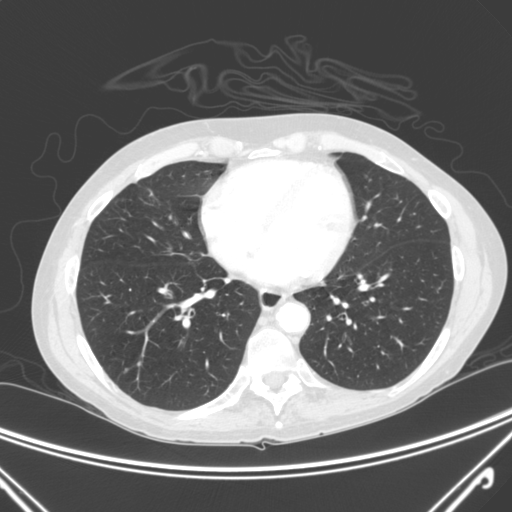
This is axial slice 108 of 300 (slice 1 is the lowest) of a chest CT; the image is 366 mm wide and the slice is 2.00 mm thick. Pulmonary nodule, outlined by two of the four readers. Box on this slice left=124, top=367, right=129, bottom=373, the union of the readers' outlines on this slice; median longest diameter on this slice 4.9 mm (readers' outlines 4.6–5.2 mm). Ratings, median across the readers with their spread, for the whole nodule: texture 4/5 at the median of two readers, spread 3/5 (part-solid) to 5/5 (solid); median margin 4/5 (readers ranged 3/5 to 5/5 (circumscribed)); sphericity 3/5 (ovoid) at the median of two readers, spread 2/5 to 4/5; calcification absent from both readers; internal structure soft tissue, both readers agreeing; subtlety 3/5 at the median of two readers, spread 2–4; malignancy likelihood 3/5 from both readers. Scale key (1–5): texture non-solid→solid, margin indistinct→circumscribed, sphericity linear→round, subtlety extremely subtle→obvious, malignancy likelihood highly unlikely→highly suspicious of cancer. Box edges are in pixels from the top-left corner of the image.
Acquired at 120 kVp and reconstructed with the C kernel.